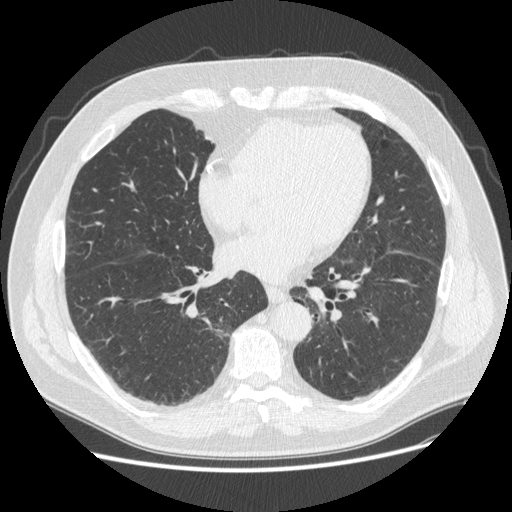
Chest CT, axial plane, 120 kVp, kernel STANDARD. Slice 211/481 from the bottom of the scan; thickness 1.25 mm; image width 380 mm.
The readers outlined no nodule of 3 mm or more on this slice.